Axial slice 96 of 133 of a chest CT (slice 1 is the lowest), reconstructed with the LUNG kernel at 120 kVp; 2.50 mm slice thickness and 420 mm image width.
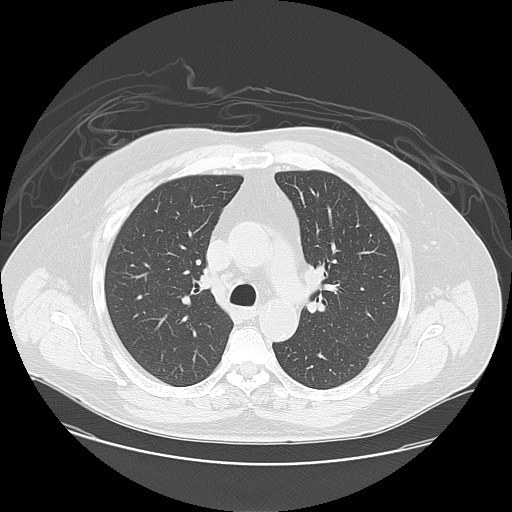
The readers outlined no nodule of 3 mm or more on this slice.